Axial chest CT slice 103 of 145 (counted from the lowest slice); tube voltage 120 kVp, convolution kernel STANDARD; slices 2.50 mm thick, image width 380 mm.
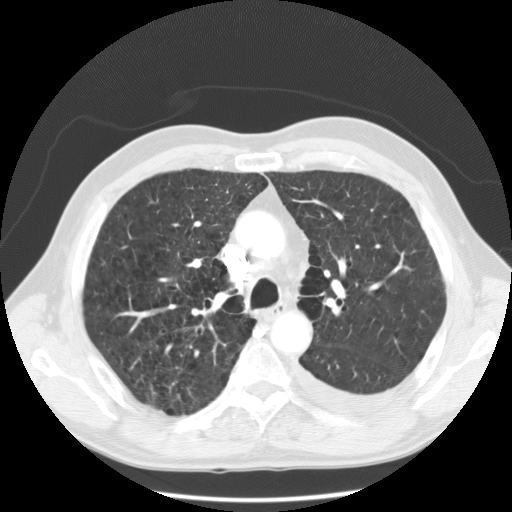
None of the four readers outlined a nodule of 3 mm or more on this slice.